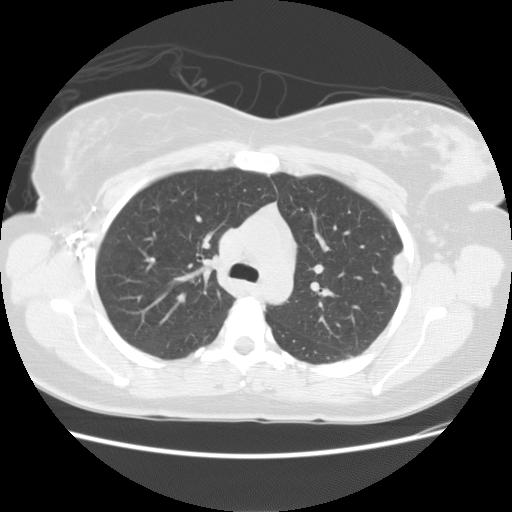
Axial chest CT slice 93 of 127 (counted from the lowest slice); tube voltage 120 kVp, convolution kernel STANDARD; slices 2.50 mm thick, image width 360 mm.
Pulmonary nodule, outlined by all four readers. Box on this slice left=392, top=248, right=407, bottom=283, the union of the readers' outlines on this slice; median longest diameter on this slice 22.6 mm (readers' outlines 20.5–24.0 mm). Median ratings and the readers' spread, for the whole nodule: texture 5/5 (solid), all four readers agreeing; median margin 5/5 (circumscribed) (readers ranged 4/5 to 5/5 (circumscribed)); median sphericity 3/5 (ovoid) (readers ranged 3/5 (ovoid) to 5/5 (round)); calcification absent, all four readers agreeing; internal structure soft tissue, all four readers agreeing; subtlety 5/5, all four readers agreeing; malignancy likelihood 4.5/5 at the median of four readers, spread 3–5. Scale key (1–5): texture non-solid→solid, margin indistinct→circumscribed, sphericity linear→round, subtlety extremely subtle→obvious, malignancy likelihood highly unlikely→highly suspicious of cancer. Box edges are in pixels from the top-left corner of the image.